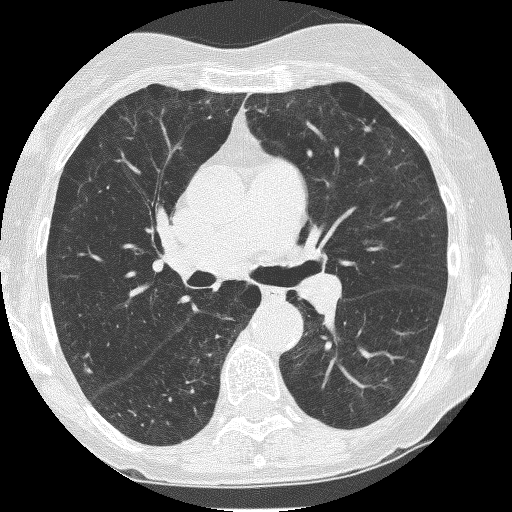
One axial slice (139 of 235, counting up from the lowest) of a chest CT acquired at 120 kVp with the BONE kernel; the image is 275 mm wide and the slice is 1.25 mm thick.
Two pulmonary nodules on this slice, listed from the image's left to its right. (1) Pulmonary nodule outlined by three of the four readers; box left=83, top=364, right=93, bottom=374 (the union of the readers' outlines on this slice); median longest diameter on this slice 5.5 mm (readers' outlines 3.1–6.5 mm). Ratings, median across the readers with their spread, for the whole nodule: median texture 5/5 (solid) (readers ranged 4/5 to 5/5 (solid)); median margin 4/5 (readers ranged 3/5 to 5/5 (circumscribed)); sphericity 2/5 at the median of three readers, spread 1/5 (linear) to 4/5; calcification absent from all three readers; internal structure soft tissue from all three readers; subtlety 3/5 at the median of three readers, spread 2–4; malignancy likelihood 2/5 at the median of three readers, spread 2–3. (2) Pulmonary nodule, outlined by all four readers. Box on this slice left=363, top=125, right=371, bottom=132, the union of the readers' outlines on this slice; the four outlines give a longest diameter on this slice between 3.9 and 4.6 mm. The readers' ratings, as ranges where they differ, for the whole nodule: texture 5/5 (solid) from all four readers; margin from 4/5 to 5/5 (circumscribed) across the four readers; sphericity 4/5 from all four readers; calcification absent, all four readers agreeing; internal structure soft tissue, all four readers agreeing; subtlety rated between 3 and 5 out of 5 by the four readers; malignancy likelihood from 2/5 to 4/5 across the four readers. Scale key (1–5): texture non-solid→solid, margin indistinct→circumscribed, sphericity linear→round, subtlety extremely subtle→obvious, malignancy likelihood highly unlikely→highly suspicious of cancer. Box edges are in pixels from the top-left corner of the image.